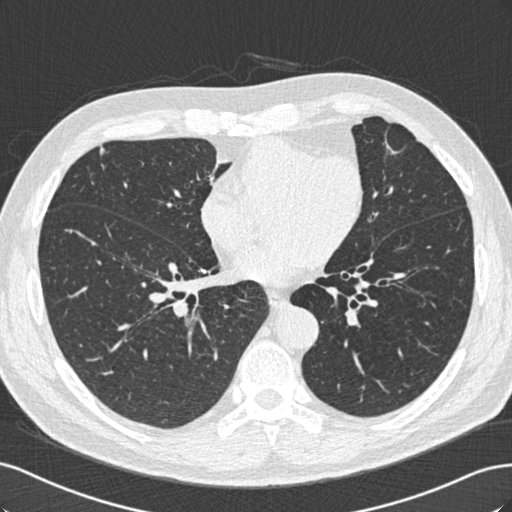
Axial chest CT slice 276 of 529 (counted from the lowest slice); 0.75 mm thick, image width 360 mm. Pulmonary nodule, outlined by one of the four readers. Box on this slice left=99, top=145, right=106, bottom=156, that reader's outline on this slice; longest diameter on this slice 8.0 mm. That reader's ratings, for the whole nodule: texture 5/5 (solid); margin 3/5; sphericity 3/5 (ovoid); calcification absent; internal structure soft tissue; subtlety 3/5; malignancy likelihood 2/5. Scale key (1–5): texture non-solid→solid, margin indistinct→circumscribed, sphericity linear→round, subtlety extremely subtle→obvious, malignancy likelihood highly unlikely→highly suspicious of cancer. Box edges are in pixels from the top-left corner of the image.
Scan settings: 120 kVp, B30f reconstruction kernel.